One axial slice (202 of 484, counting up from the lowest) of a chest CT acquired at 120 kVp with the STANDARD kernel; the image is 320 mm wide and the slice is 1.25 mm thick.
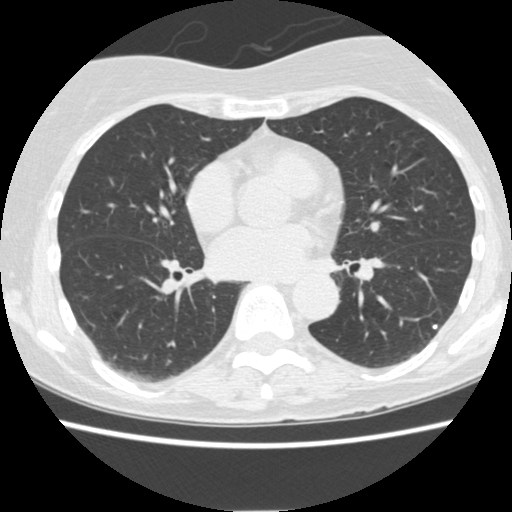
Pulmonary nodule outlined by one of the four readers; box left=432, top=325, right=438, bottom=329 (that reader's outline on this slice); longest diameter on this slice 4.2 mm. That reader's ratings, for the whole nodule: texture 5/5 (solid); margin 5/5 (circumscribed); sphericity 4/5; calcification solid calcification; internal structure soft tissue; subtlety 5/5; malignancy likelihood 1/5. Scale key (1–5): texture non-solid→solid, margin indistinct→circumscribed, sphericity linear→round, subtlety extremely subtle→obvious, malignancy likelihood highly unlikely→highly suspicious of cancer. Box edges are in pixels from the top-left corner of the image.